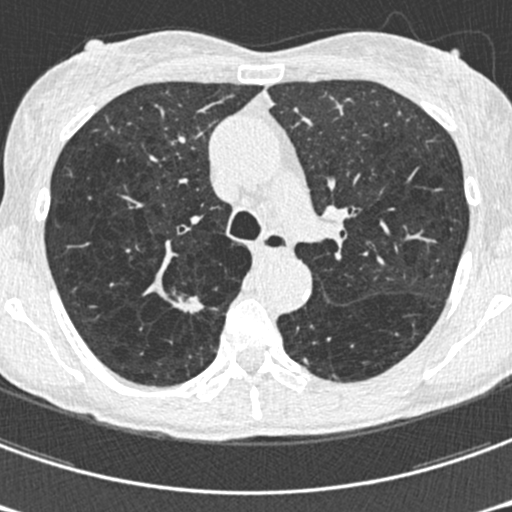
Axial chest CT slice 419 of 633 (counted from the lowest slice); 0.60 mm thick, image width 277 mm. Two pulmonary nodules are outlined on this slice; from the image's left to its right: (1) Pulmonary nodule outlined by all four readers; box left=170, top=294, right=205, bottom=314 (the union of the readers' outlines on this slice); longest diameter on this slice 17.0 mm on average over the four outlines (15.2–17.6 mm). The readers' prevailing ratings and who disagreed, for the whole nodule: texture 5/5 (solid), all four readers agreeing; margin 2/5 by two of four readers; the rest gave 1/5 (indistinct) (one), 3/5 (one); sphericity 3/5 (ovoid) by two of four readers; the rest gave 2/5 (one), 4/5 (one); calcification absent from all four readers; internal structure soft tissue, all four readers agreeing; subtlety 5/5 by three of four readers; the rest gave 4/5 (one); most readers (three of four) put malignancy likelihood at 5/5, others 4/5 (one). (2) Pulmonary nodule outlined by one of the four readers; box left=302, top=357, right=309, bottom=365 (that reader's outline on this slice); longest diameter on this slice 5.1 mm. That reader's ratings, for the whole nodule: texture 5/5 (solid); margin 1/5 (indistinct); sphericity 2/5; calcification absent; internal structure soft tissue; subtlety 4/5; malignancy likelihood 3/5. Scale key (1–5): texture non-solid→solid, margin indistinct→circumscribed, sphericity linear→round, subtlety extremely subtle→obvious, malignancy likelihood highly unlikely→highly suspicious of cancer. Box edges are in pixels from the top-left corner of the image.
Tube voltage 120 kVp; convolution kernel B30f.